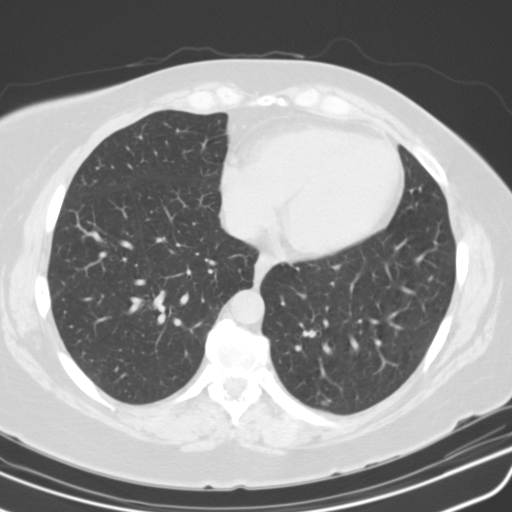
Axial slice 53 of 115 of a chest CT (slice 1 is the lowest), reconstructed with the B31s kernel at 130 kVp; 3.00 mm slice thickness and 334 mm image width.
Pulmonary nodule outlined by all four readers, two of them on this slice; box left=321, top=401, right=328, bottom=405 (the union of the readers' outlines on this slice); the two outlines give a longest diameter on this slice between 3.3 and 4.4 mm. Ratings across the readers, for the whole nodule: texture 5/5 (solid), all four readers agreeing; margin 5/5 (circumscribed), all four readers agreeing; sphericity from 4/5 to 5/5 (round) across the four readers; calcification solid calcification, all four readers agreeing; internal structure soft tissue from all four readers; subtlety rated between 3 and 5 out of 5 by the four readers; malignancy likelihood 1/5, all four readers agreeing. Scale key (1–5): texture non-solid→solid, margin indistinct→circumscribed, sphericity linear→round, subtlety extremely subtle→obvious, malignancy likelihood highly unlikely→highly suspicious of cancer. Box edges are in pixels from the top-left corner of the image.